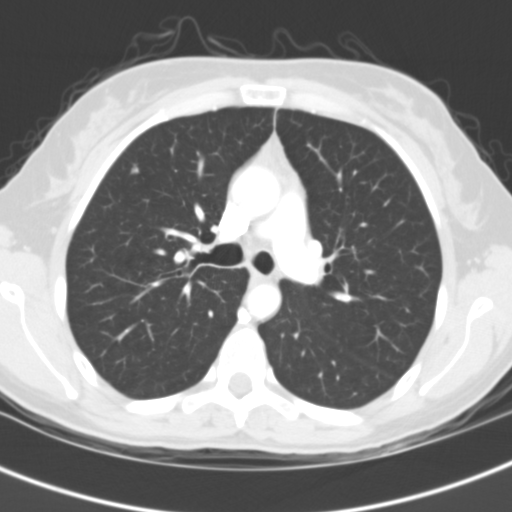
Axial chest CT slice 84 of 122 (counted from the lowest slice); tube voltage 120 kVp, convolution kernel B31f; slices 3.00 mm thick, image width 290 mm.
Pulmonary nodule, outlined by two of the four readers. Box on this slice left=131, top=164, right=139, bottom=174, the union of the readers' outlines on this slice; longest diameter on this slice 5.7–5.9 mm across the two outlines. Ratings across the readers, for the whole nodule: texture from 4/5 to 5/5 (solid) across the two readers; margin 4/5 from both readers; sphericity 4/5, both readers agreeing; calcification absent, both readers agreeing; internal structure soft tissue from both readers; subtlety from 3/5 to 4/5 across the two readers; malignancy likelihood rated between 2 and 3 out of 5 by the two readers. Scale key (1–5): texture non-solid→solid, margin indistinct→circumscribed, sphericity linear→round, subtlety extremely subtle→obvious, malignancy likelihood highly unlikely→highly suspicious of cancer. Box edges are in pixels from the top-left corner of the image.